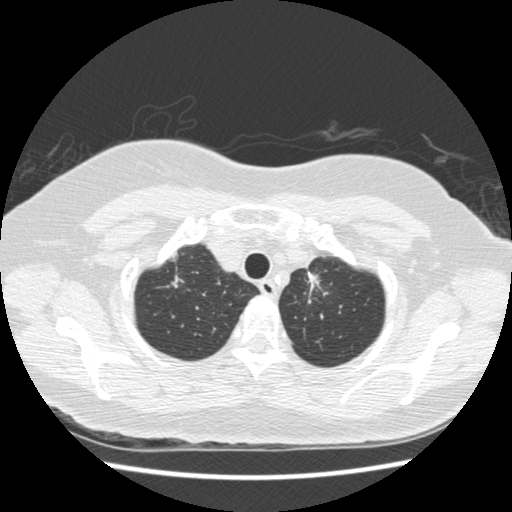
Axial chest CT slice 377 of 445 (counted from the lowest slice); tube voltage 120 kVp, convolution kernel STANDARD; slices 1.25 mm thick, image width 330 mm.
Pulmonary nodule outlined by one of the four readers; box left=310, top=276, right=318, bottom=290 (that reader's outline on this slice); longest diameter on this slice 9.8 mm. That reader's ratings, for the whole nodule: texture 5/5 (solid); margin 2/5; sphericity 2/5; calcification absent; internal structure soft tissue; subtlety 5/5; malignancy likelihood 4/5. Scale key (1–5): texture non-solid→solid, margin indistinct→circumscribed, sphericity linear→round, subtlety extremely subtle→obvious, malignancy likelihood highly unlikely→highly suspicious of cancer. Box edges are in pixels from the top-left corner of the image.